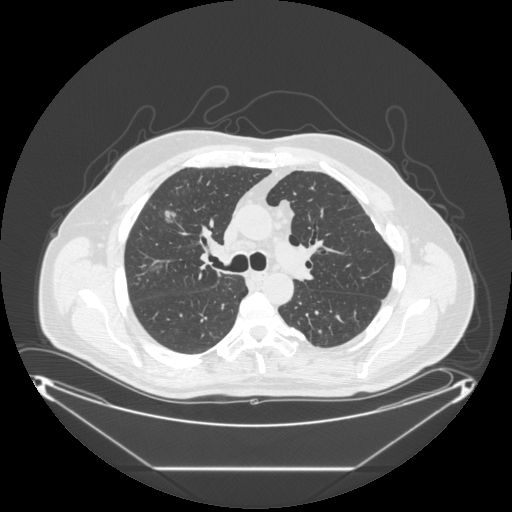
Axial slice 191 of 297 of a chest CT (slice 1 is the lowest), reconstructed with the STANDARD kernel at 120 kVp; 1.25 mm slice thickness and 486 mm image width.
Pulmonary nodule outlined by three of the four readers; box left=163, top=209, right=177, bottom=224 (the union of the readers' outlines on this slice); median longest diameter on this slice 15.3 mm (readers' outlines 12.7–15.3 mm). Median ratings and the readers' spread, for the whole nodule: texture 3/5 (part-solid) at the median of three readers, spread 1/5 (non-solid) to 5/5 (solid); median margin 2/5 (readers ranged 2/5 to 4/5); sphericity 5/5 (round) at the median of three readers, spread 3/5 (ovoid) to 5/5 (round); calcification absent, all three readers agreeing; internal structure soft tissue from all three readers; subtlety 4/5 at the median of three readers, spread 1–5; median malignancy likelihood 4/5 (readers ranged 2–5). Scale key (1–5): texture non-solid→solid, margin indistinct→circumscribed, sphericity linear→round, subtlety extremely subtle→obvious, malignancy likelihood highly unlikely→highly suspicious of cancer. Box edges are in pixels from the top-left corner of the image.